Axial chest CT slice 153 of 276 (counted from the lowest slice); tube voltage 120 kVp, convolution kernel D; slices 2.00 mm thick, image width 316 mm.
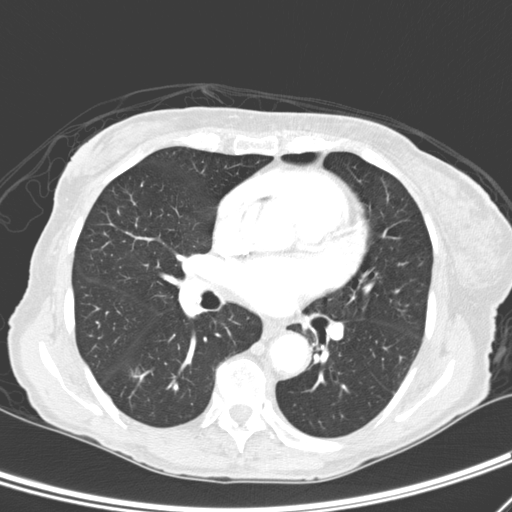
Pulmonary nodule at left=130, top=368, right=140, bottom=379 (box = the union of the readers' outlines on this slice), outlined by two of the four readers; median longest diameter on this slice 6.5 mm (readers' outlines 5.9–7.2 mm). Ratings, median across the readers with their spread, for the whole nodule: median texture 2.5/5 (readers ranged 2/5 to 3/5 (part-solid)); margin 1.5/5 at the median of two readers, spread 1/5 (indistinct) to 2/5; median sphericity 2.5/5 (readers ranged 2/5 to 3/5 (ovoid)); calcification absent from both readers; internal structure soft tissue from both readers; subtlety 4.5/5 at the median of two readers, spread 4–5; malignancy likelihood 3/5, both readers agreeing. Scale key (1–5): texture non-solid→solid, margin indistinct→circumscribed, sphericity linear→round, subtlety extremely subtle→obvious, malignancy likelihood highly unlikely→highly suspicious of cancer. Box edges are in pixels from the top-left corner of the image.